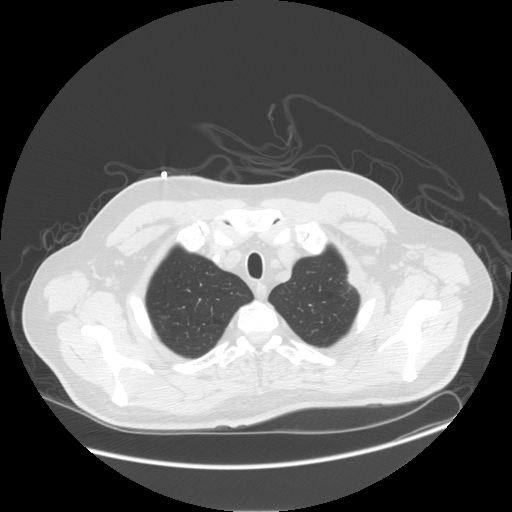
Axial slice 126 of 143 of a chest CT (slice 1 is the lowest), reconstructed with the STANDARD kernel at 120 kVp; 2.50 mm slice thickness and 440 mm image width.
Pulmonary nodule at left=346, top=266, right=360, bottom=292 (box = the union of the readers' outlines on this slice), outlined by all four readers; longest diameter on this slice 18.0 mm on average over the four outlines (12.4–24.3 mm). Ratings, by the readers' most common answer with dissent counted, for the whole nodule: texture 5/5 (solid) by three of four readers; the rest gave 4/5 (one); margin split among the readers: 4/5 (two), 5/5 (circumscribed) (two); most readers (three of four) put sphericity at 5/5 (round), others 3/5 (ovoid) (one); calcification absent, all four readers agreeing; internal structure soft tissue, all four readers agreeing; subtlety 5/5 by three of four readers; the rest gave 3/5 (one); malignancy likelihood 5/5 by three of four readers; the rest gave 2/5 (one). Scale key (1–5): texture non-solid→solid, margin indistinct→circumscribed, sphericity linear→round, subtlety extremely subtle→obvious, malignancy likelihood highly unlikely→highly suspicious of cancer. Box edges are in pixels from the top-left corner of the image.